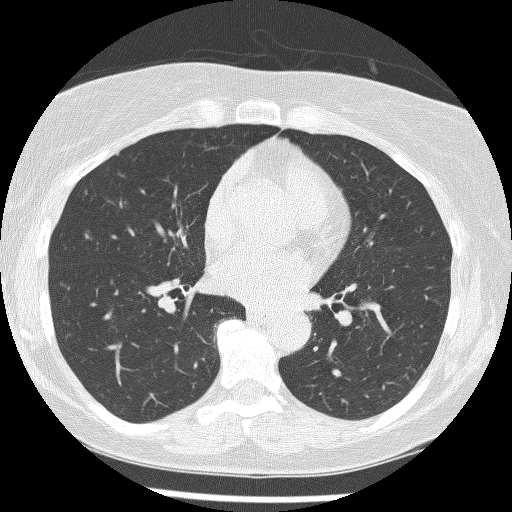
This is axial slice 116 of 241 (slice 1 is the lowest) of a chest CT; the image is 300 mm wide and the slice is 1.25 mm thick. This slice carries no reader outline of a nodule 3 mm or larger.
Tube voltage 120 kVp; convolution kernel BONE.